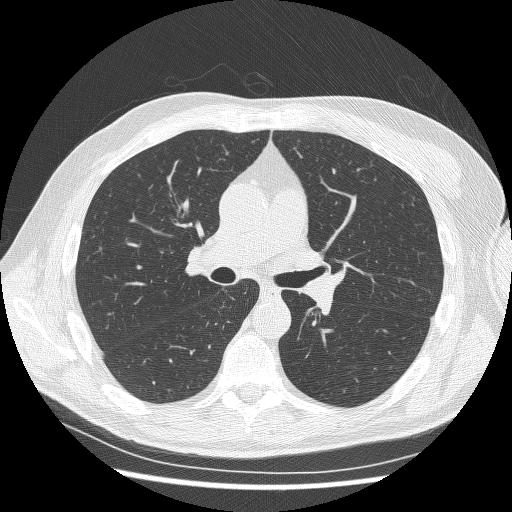
Slice 157/256 of a chest CT, counting up from the lowest; image width 360 mm, slice thickness 1.25 mm. This slice carries no reader outline of a nodule 3 mm or larger.
Tube voltage 120 kVp; convolution kernel BONE.